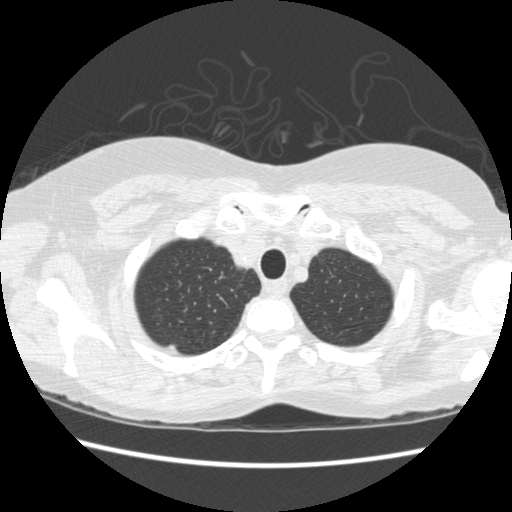
Axial slice 428 of 477 of a chest CT (slice 1 is the lowest), reconstructed with the STANDARD kernel at 120 kVp; 1.25 mm slice thickness and 340 mm image width.
Pulmonary nodule outlined by one of the four readers; box left=168, top=344, right=175, bottom=351 (that reader's outline on this slice); longest diameter on this slice 6.1 mm. That reader's ratings, for the whole nodule: texture 5/5 (solid); margin 4/5; sphericity 3/5 (ovoid); calcification absent; internal structure soft tissue; subtlety 4/5; malignancy likelihood 3/5. Scale key (1–5): texture non-solid→solid, margin indistinct→circumscribed, sphericity linear→round, subtlety extremely subtle→obvious, malignancy likelihood highly unlikely→highly suspicious of cancer. Box edges are in pixels from the top-left corner of the image.